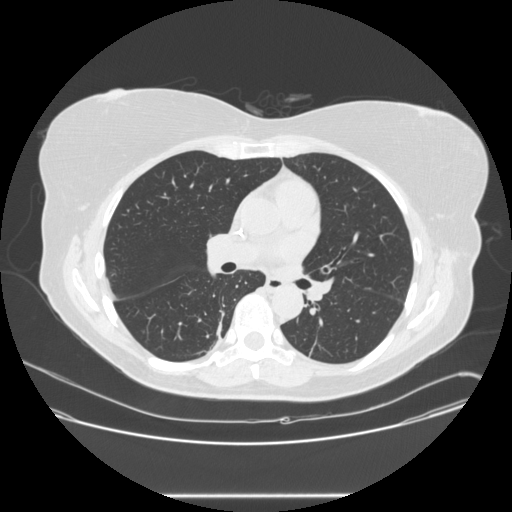
Axial chest CT slice 156 of 257 (counted from the lowest slice); tube voltage 120 kVp, convolution kernel STANDARD; slices 1.25 mm thick, image width 400 mm.
This slice carries no reader outline of a nodule 3 mm or larger.